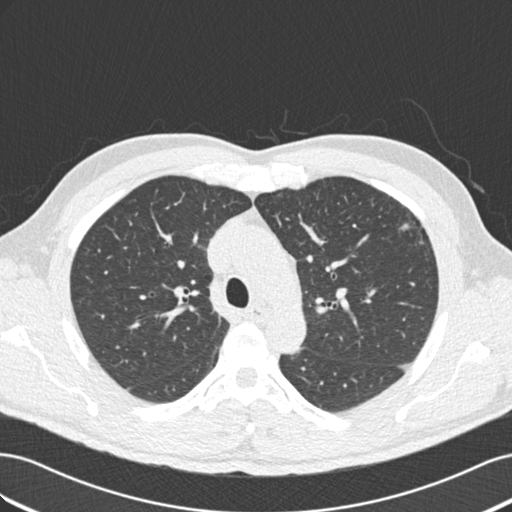
Axial slice 129 of 187 of a chest CT (slice 1 is the lowest), reconstructed with the B30f kernel at 120 kVp; 2.00 mm slice thickness and 360 mm image width.
Pulmonary nodule at left=400, top=224, right=411, bottom=230 (box = that reader's outline on this slice), outlined by one of the four readers; longest diameter on this slice 8.2 mm. Ratings by that reader, for the whole nodule: texture 3/5 (part-solid); margin 4/5; sphericity 4/5; calcification absent; internal structure soft tissue; subtlety 3/5; malignancy likelihood 3/5. Scale key (1–5): texture non-solid→solid, margin indistinct→circumscribed, sphericity linear→round, subtlety extremely subtle→obvious, malignancy likelihood highly unlikely→highly suspicious of cancer. Box edges are in pixels from the top-left corner of the image.